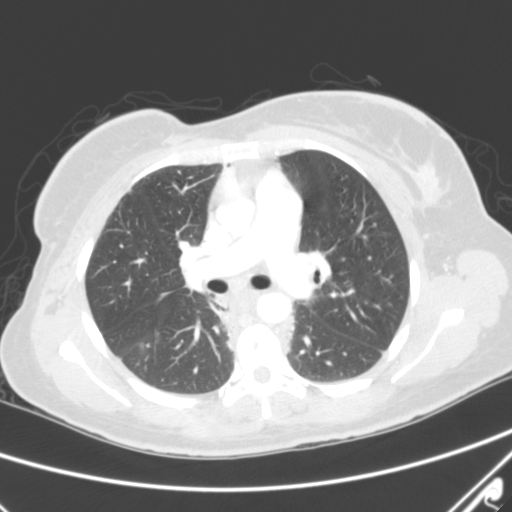
One axial slice (163 of 263, counting up from the lowest) of a chest CT acquired at 120 kVp with the B kernel; the image is 340 mm wide and the slice is 2.00 mm thick.
Pulmonary nodule, outlined two times (the source holds three more outlines, not used). Box on this slice left=140, top=342, right=143, bottom=348, the union of the readers' outlines on this slice; longest diameter on this slice 2.7 mm on average over the two outlines (0.9–4.5 mm). Ratings, by the readers' most common answer with dissent counted, for the whole nodule: texture split among the readers: 1/5 (non-solid) (one), 3/5 (part-solid) (one); margin split among the readers: 2/5 (one), 3/5 (one); sphericity split among the readers: 3/5 (ovoid) (one), 4/5 (one); calcification absent from both readers; internal structure soft tissue from both readers; subtlety 3/5 from both readers; malignancy likelihood split among the readers: 2/5 (one), 4/5 (one). Scale key (1–5): texture non-solid→solid, margin indistinct→circumscribed, sphericity linear→round, subtlety extremely subtle→obvious, malignancy likelihood highly unlikely→highly suspicious of cancer. Box edges are in pixels from the top-left corner of the image.